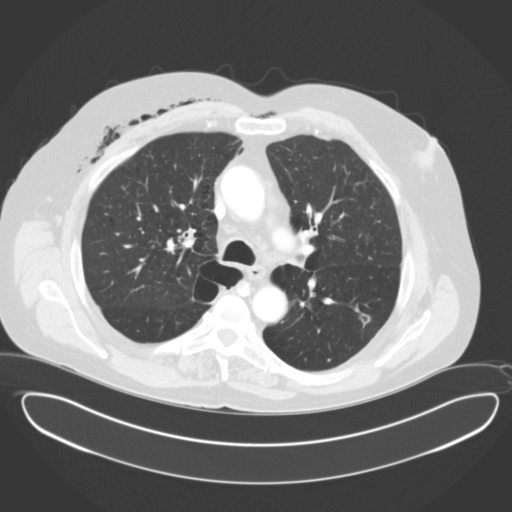
Axial chest CT slice 115 of 153 (counted from the lowest slice); 3.00 mm thick, image width 428 mm. Pulmonary nodule at left=360, top=314, right=369, bottom=325 (box = that reader's outline on this slice), outlined by one of the four readers; longest diameter on this slice 10.1 mm. That reader's ratings, for the whole nodule: texture 3/5 (part-solid); margin 3/5; sphericity 2/5; calcification absent; internal structure air; subtlety 4/5; malignancy likelihood 3/5. Scale key (1–5): texture non-solid→solid, margin indistinct→circumscribed, sphericity linear→round, subtlety extremely subtle→obvious, malignancy likelihood highly unlikely→highly suspicious of cancer. Box edges are in pixels from the top-left corner of the image.
Scan settings: 120 kVp, B31f reconstruction kernel.